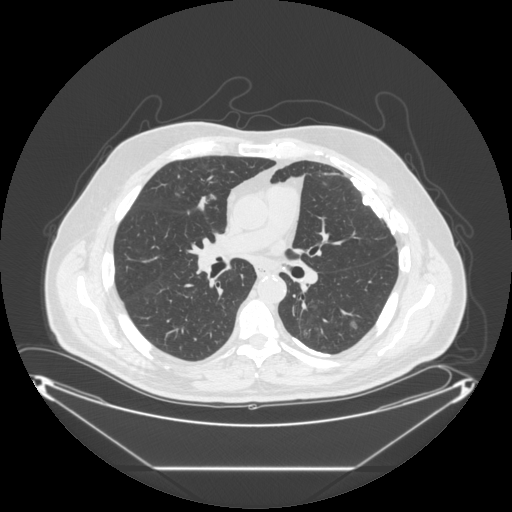
This is axial slice 162 of 297 (slice 1 is the lowest) of a chest CT; the image is 486 mm wide and the slice is 1.25 mm thick. Pulmonary nodule outlined by two of the four readers; box left=349, top=320, right=358, bottom=330 (the union of the readers' outlines on this slice); median longest diameter on this slice 8.9 mm (readers' outlines 7.7–10.2 mm). Ratings, median across the readers with their spread, for the whole nodule: texture 3/5 (part-solid) at the median of two readers, spread 1/5 (non-solid) to 5/5 (solid); margin 3.5/5 at the median of two readers, spread 2/5 to 5/5 (circumscribed); median sphericity 4.5/5 (readers ranged 4/5 to 5/5 (round)); calcification absent, both readers agreeing; internal structure soft tissue, both readers agreeing; median subtlety 2.5/5 (readers ranged 1–4); malignancy likelihood 2/5, both readers agreeing. Scale key (1–5): texture non-solid→solid, margin indistinct→circumscribed, sphericity linear→round, subtlety extremely subtle→obvious, malignancy likelihood highly unlikely→highly suspicious of cancer. Box edges are in pixels from the top-left corner of the image.
Acquired at 120 kVp and reconstructed with the STANDARD kernel.